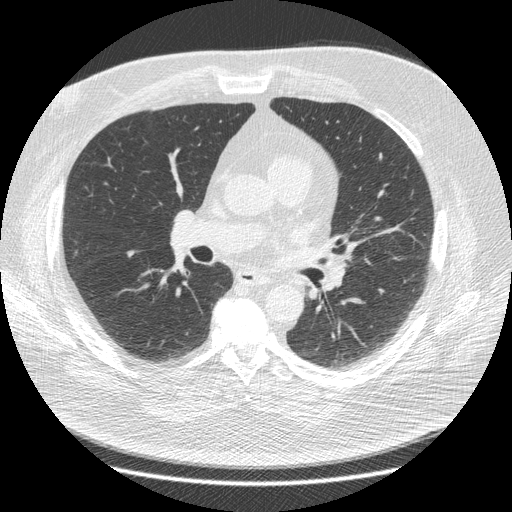
Slice 226/426 of a chest CT, counting up from the lowest; image width 380 mm, slice thickness 1.25 mm. Pulmonary nodule at left=127, top=250, right=134, bottom=258 (box = the union of the readers' outlines on this slice), outlined by two of the four readers; longest diameter on this slice 6.1 mm on average over the two outlines (5.7–6.6 mm). The readers' prevailing ratings and who disagreed, for the whole nodule: texture 5/5 (solid), both readers agreeing; margin split among the readers: 4/5 (one), 5/5 (circumscribed) (one); sphericity 3/5 (ovoid), both readers agreeing; calcification absent, both readers agreeing; internal structure soft tissue, both readers agreeing; subtlety 3/5 from both readers; malignancy likelihood 2/5 from both readers. Scale key (1–5): texture non-solid→solid, margin indistinct→circumscribed, sphericity linear→round, subtlety extremely subtle→obvious, malignancy likelihood highly unlikely→highly suspicious of cancer. Box edges are in pixels from the top-left corner of the image.
Scan settings: 120 kVp, STANDARD reconstruction kernel.